Axial slice 177 of 245 of a chest CT (slice 1 is the lowest), reconstructed with the STANDARD kernel at 120 kVp; 1.25 mm slice thickness and 374 mm image width.
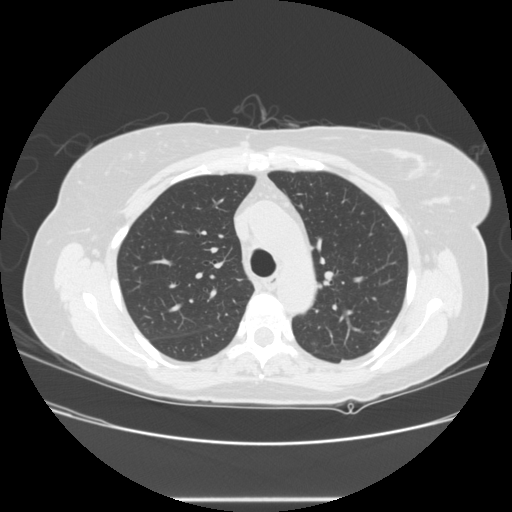
Pulmonary nodule at left=341, top=357, right=355, bottom=363 (box = the one reader's outline on this slice), outlined by all four readers, one of them on this slice; longest diameter on this slice 10.5 mm. Median ratings and the readers' spread, for the whole nodule: texture 5/5 (solid) from all four readers; median margin 3.5/5 (readers ranged 1/5 (indistinct) to 4/5); sphericity 2.5/5 at the median of four readers, spread 2/5 to 4/5; calcification absent from all four readers; internal structure soft tissue, all four readers agreeing; subtlety 5/5, all four readers agreeing; malignancy likelihood 5/5 at the median of four readers, spread 4–5. Scale key (1–5): texture non-solid→solid, margin indistinct→circumscribed, sphericity linear→round, subtlety extremely subtle→obvious, malignancy likelihood highly unlikely→highly suspicious of cancer. Box edges are in pixels from the top-left corner of the image.